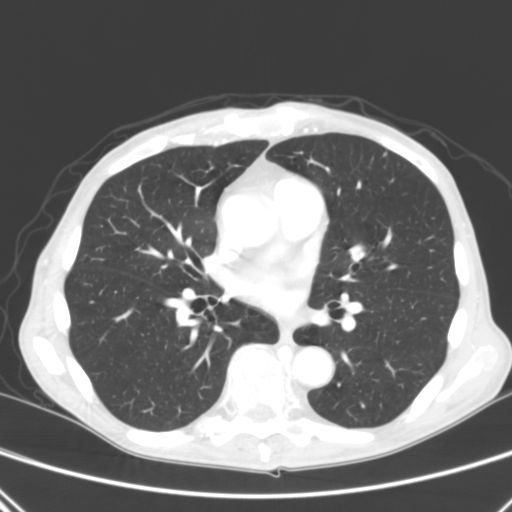
One axial slice (144 of 290, counting up from the lowest) of a chest CT acquired at 120 kVp with the B kernel; the image is 327 mm wide and the slice is 2.00 mm thick.
Pulmonary nodule outlined by two of the four readers; box left=382, top=152, right=388, bottom=157 (the union of the readers' outlines on this slice); median longest diameter on this slice 3.9 mm (readers' outlines 3.6–4.3 mm). Median ratings and the readers' spread, for the whole nodule: texture 5/5 (solid) from both readers; margin 4.5/5 at the median of two readers, spread 4/5 to 5/5 (circumscribed); sphericity 4/5 from both readers; calcification absent, both readers agreeing; internal structure soft tissue, both readers agreeing; median subtlety 4.5/5 (readers ranged 4–5); median malignancy likelihood 2.5/5 (readers ranged 2–3). Scale key (1–5): texture non-solid→solid, margin indistinct→circumscribed, sphericity linear→round, subtlety extremely subtle→obvious, malignancy likelihood highly unlikely→highly suspicious of cancer. Box edges are in pixels from the top-left corner of the image.